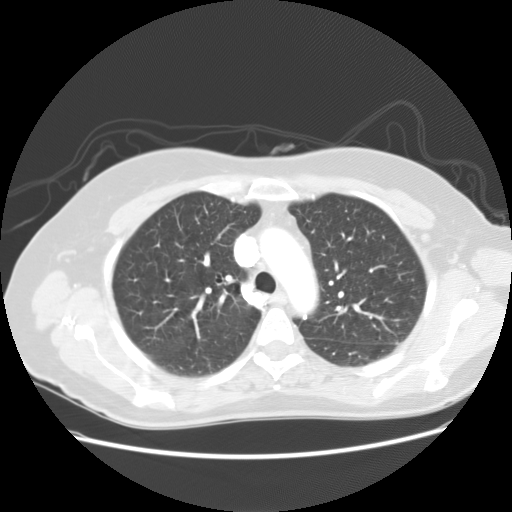
Axial chest CT slice 84 of 113 (counted from the lowest slice); 2.50 mm thick, image width 360 mm. The readers outlined no nodule of 3 mm or more on this slice.
Acquired at 120 kVp and reconstructed with the STANDARD kernel.